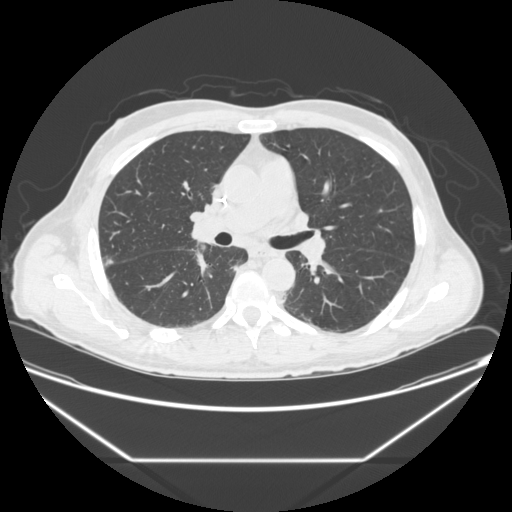
This is axial slice 131 of 251 (slice 1 is the lowest) of a chest CT; the image is 414 mm wide and the slice is 1.25 mm thick. Pulmonary nodule, outlined by two of the four readers, one of them on this slice. Box on this slice left=105, top=259, right=114, bottom=266, the one reader's outline on this slice; longest diameter on this slice 8.3 mm. The readers' prevailing ratings and who disagreed, for the whole nodule: texture split among the readers: 4/5 (one), 5/5 (solid) (one); margin split among the readers: 2/5 (one), 4/5 (one); sphericity 3/5 (ovoid), both readers agreeing; calcification absent from both readers; internal structure soft tissue from both readers; subtlety split among the readers: 3/5 (one), 4/5 (one); malignancy likelihood 3/5, both readers agreeing. Scale key (1–5): texture non-solid→solid, margin indistinct→circumscribed, sphericity linear→round, subtlety extremely subtle→obvious, malignancy likelihood highly unlikely→highly suspicious of cancer. Box edges are in pixels from the top-left corner of the image.
Scan settings: 120 kVp, STANDARD reconstruction kernel.